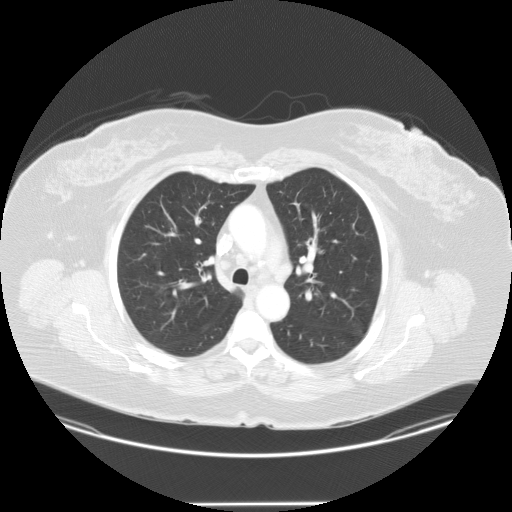
Axial slice 59 of 95 of a chest CT (slice 1 is the lowest), reconstructed with the STANDARD kernel at 120 kVp; 2.50 mm slice thickness and 440 mm image width.
No nodule of 3 mm or larger was outlined by any of the four readers on this slice.